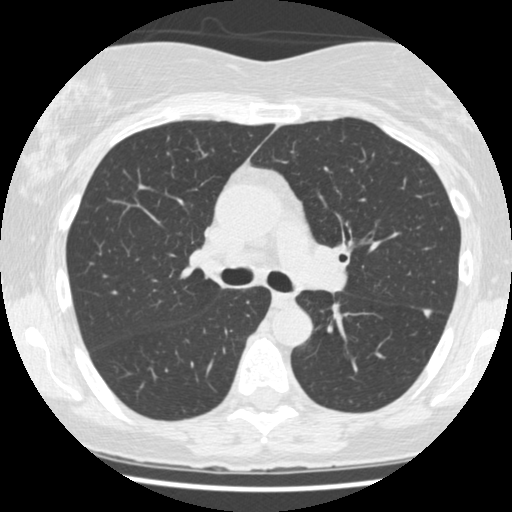
Axial chest CT slice 289 of 477 (counted from the lowest slice); tube voltage 120 kVp, convolution kernel STANDARD; slices 1.25 mm thick, image width 320 mm.
Pulmonary nodule at left=422, top=308, right=433, bottom=319 (box = the union of the readers' outlines on this slice), outlined by three of the four readers; median longest diameter on this slice 7.0 mm (readers' outlines 5.9–7.0 mm). Ratings, median across the readers with their spread, for the whole nodule: texture 5/5 (solid), all three readers agreeing; margin 5/5 (circumscribed) from all three readers; median sphericity 4/5 (readers ranged 4/5 to 5/5 (round)); calcification absent from all three readers; internal structure soft tissue from all three readers; subtlety 5/5 at the median of three readers, spread 3–5; median malignancy likelihood 2/5 (readers ranged 1–3). Scale key (1–5): texture non-solid→solid, margin indistinct→circumscribed, sphericity linear→round, subtlety extremely subtle→obvious, malignancy likelihood highly unlikely→highly suspicious of cancer. Box edges are in pixels from the top-left corner of the image.